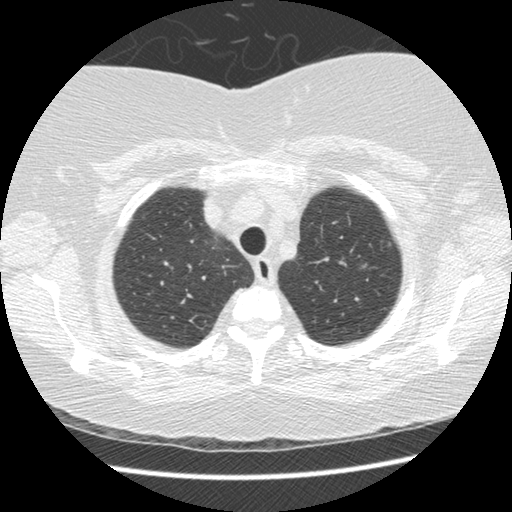
This is axial slice 412 of 474 (slice 1 is the lowest) of a chest CT; the image is 330 mm wide and the slice is 1.25 mm thick. Pulmonary nodule, outlined by three of the four readers, two of them on this slice. Box on this slice left=362, top=264, right=366, bottom=268, the union of the readers' outlines on this slice; median longest diameter on this slice 2.6 mm (readers' outlines 2.0–3.2 mm). Ratings, median across the readers with their spread, for the whole nodule: median texture 3/5 (part-solid) (readers ranged 1/5 (non-solid) to 5/5 (solid)); median margin 3/5 (readers ranged 2/5 to 4/5); median sphericity 4/5 (readers ranged 4/5 to 5/5 (round)); calcification absent from all three readers; internal structure soft tissue from all three readers; subtlety 5/5 at the median of three readers, spread 4–5; malignancy likelihood 4/5 from all three readers. Scale key (1–5): texture non-solid→solid, margin indistinct→circumscribed, sphericity linear→round, subtlety extremely subtle→obvious, malignancy likelihood highly unlikely→highly suspicious of cancer. Box edges are in pixels from the top-left corner of the image.
Acquired at 120 kVp and reconstructed with the STANDARD kernel.